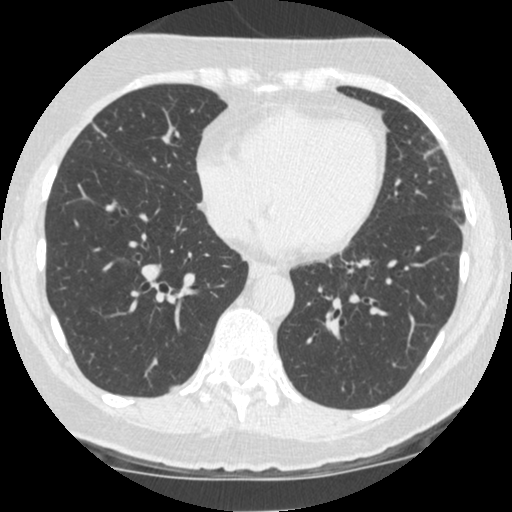
Axial chest CT slice 168 of 481 (counted from the lowest slice); 1.25 mm thick, image width 300 mm. Pulmonary nodule, outlined by all four readers, one of them on this slice. Box on this slice left=427, top=151, right=432, bottom=154, the one reader's outline on this slice; longest diameter on this slice 3.4 mm. Ratings, median across the readers with their spread, for the whole nodule: texture 5/5 (solid), all four readers agreeing; median margin 5/5 (circumscribed) (readers ranged 4/5 to 5/5 (circumscribed)); sphericity 4/5 at the median of four readers, spread 4/5 to 5/5 (round); calcification absent, all four readers agreeing; internal structure soft tissue from all four readers; median subtlety 5/5 (readers ranged 4–5); median malignancy likelihood 3.5/5 (readers ranged 2–5). Scale key (1–5): texture non-solid→solid, margin indistinct→circumscribed, sphericity linear→round, subtlety extremely subtle→obvious, malignancy likelihood highly unlikely→highly suspicious of cancer. Box edges are in pixels from the top-left corner of the image.
Acquired at 120 kVp and reconstructed with the STANDARD kernel.